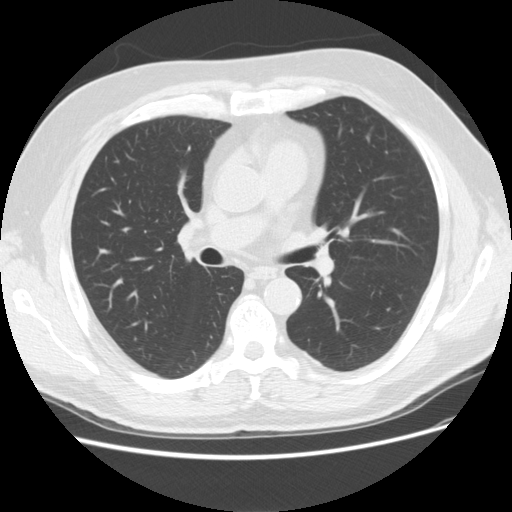
One axial slice (89 of 158, counting up from the lowest) of a chest CT acquired at 120 kVp with the STANDARD kernel; the image is 370 mm wide and the slice is 2.50 mm thick.
None of the four readers outlined a nodule of 3 mm or more on this slice.